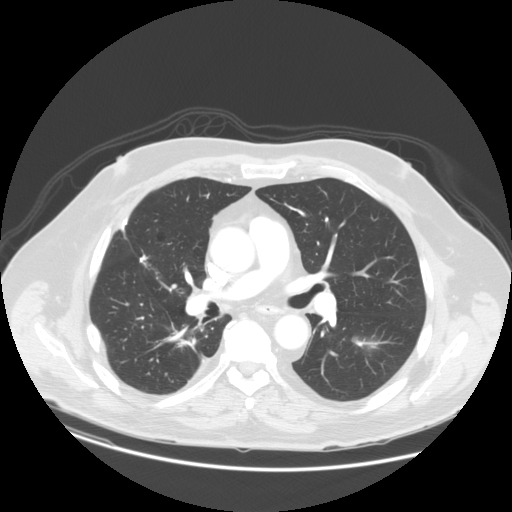
Chest CT, axial plane, 120 kVp, kernel STANDARD. Slice 71/140 from the bottom of the scan; thickness 2.50 mm; image width 420 mm.
Pulmonary nodule, outlined by all four readers, one of them on this slice. Box on this slice left=351, top=336, right=381, bottom=351, the one reader's outline on this slice; longest diameter on this slice 24.8 mm. Median ratings and the readers' spread, for the whole nodule: texture 4/5 at the median of four readers, spread 3/5 (part-solid) to 5/5 (solid); median margin 3/5 (readers ranged 3/5 to 4/5); median sphericity 4/5 (readers ranged 3/5 (ovoid) to 5/5 (round)); calcification absent from all four readers; internal structure soft tissue from all four readers; subtlety 5/5, all four readers agreeing; median malignancy likelihood 4.5/5 (readers ranged 3–5). Scale key (1–5): texture non-solid→solid, margin indistinct→circumscribed, sphericity linear→round, subtlety extremely subtle→obvious, malignancy likelihood highly unlikely→highly suspicious of cancer. Box edges are in pixels from the top-left corner of the image.